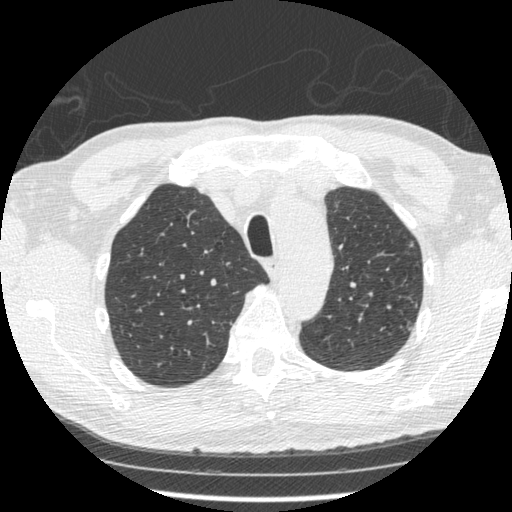
Slice 391/481 of a chest CT, counting up from the lowest; image width 340 mm, slice thickness 1.25 mm. Pulmonary nodule outlined by one of the four readers; box left=414, top=301, right=418, bottom=309 (that reader's outline on this slice); longest diameter on this slice 5.4 mm. Ratings by that reader, for the whole nodule: texture 2/5; margin 2/5; sphericity 4/5; calcification absent; internal structure soft tissue; subtlety 3/5; malignancy likelihood 3/5. Scale key (1–5): texture non-solid→solid, margin indistinct→circumscribed, sphericity linear→round, subtlety extremely subtle→obvious, malignancy likelihood highly unlikely→highly suspicious of cancer. Box edges are in pixels from the top-left corner of the image.
Acquired at 120 kVp and reconstructed with the STANDARD kernel.